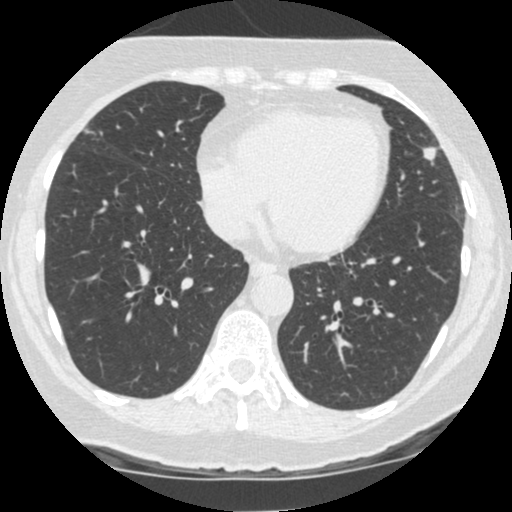
Chest CT, axial plane, 120 kVp, kernel STANDARD. Slice 162/481 from the bottom of the scan; thickness 1.25 mm; image width 300 mm.
Pulmonary nodule at left=423, top=147, right=438, bottom=161 (box = the union of the readers' outlines on this slice), outlined by all four readers; median longest diameter on this slice 9.5 mm (readers' outlines 8.8–10.1 mm). Median ratings and the readers' spread, for the whole nodule: texture 5/5 (solid) from all four readers; margin 5/5 (circumscribed) at the median of four readers, spread 4/5 to 5/5 (circumscribed); sphericity 4/5 at the median of four readers, spread 4/5 to 5/5 (round); calcification absent from all four readers; internal structure soft tissue, all four readers agreeing; median subtlety 5/5 (readers ranged 4–5); malignancy likelihood 3.5/5 at the median of four readers, spread 2–5. Scale key (1–5): texture non-solid→solid, margin indistinct→circumscribed, sphericity linear→round, subtlety extremely subtle→obvious, malignancy likelihood highly unlikely→highly suspicious of cancer. Box edges are in pixels from the top-left corner of the image.